One axial slice (163 of 238, counting up from the lowest) of a chest CT acquired at 120 kVp with the STANDARD kernel; the image is 373 mm wide and the slice is 1.25 mm thick.
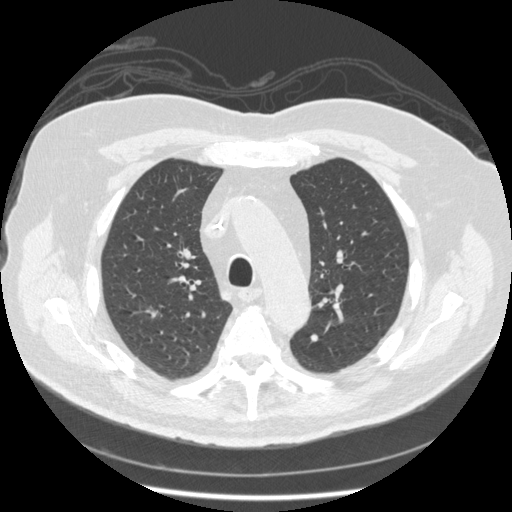
Pulmonary nodule outlined by all four readers; box left=309, top=333, right=318, bottom=342 (the union of the readers' outlines on this slice); longest diameter on this slice 6.5–7.5 mm across the four outlines. The readers' ratings, as ranges where they differ, for the whole nodule: texture from 4/5 to 5/5 (solid) across the four readers; margin 5/5 (circumscribed), all four readers agreeing; sphericity from 4/5 to 5/5 (round) across the four readers; calcification absent, all four readers agreeing; internal structure soft tissue from all four readers; subtlety rated between 3 and 5 out of 5 by the four readers; malignancy likelihood from 2/5 to 3/5 across the four readers. Scale key (1–5): texture non-solid→solid, margin indistinct→circumscribed, sphericity linear→round, subtlety extremely subtle→obvious, malignancy likelihood highly unlikely→highly suspicious of cancer. Box edges are in pixels from the top-left corner of the image.